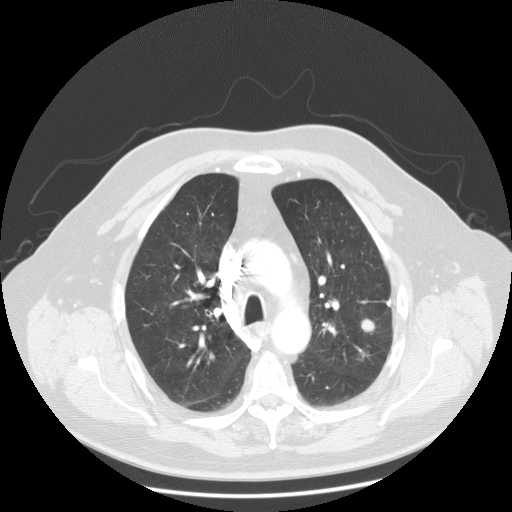
Axial slice 90 of 133 of a chest CT (slice 1 is the lowest), reconstructed with the STANDARD kernel at 120 kVp; 2.50 mm slice thickness and 420 mm image width.
Two pulmonary nodules on this slice, listed from the image's left to its right. (1) Pulmonary nodule, outlined by all four readers. Box on this slice left=360, top=318, right=375, bottom=333, the union of the readers' outlines on this slice; median longest diameter on this slice 13.1 mm (readers' outlines 12.5–14.1 mm). Ratings, median across the readers with their spread, for the whole nodule: texture 5/5 (solid) from all four readers; median margin 5/5 (circumscribed) (readers ranged 4/5 to 5/5 (circumscribed)); median sphericity 4.5/5 (readers ranged 3/5 (ovoid) to 5/5 (round)); calcification absent from all four readers; internal structure soft tissue, all four readers agreeing; subtlety 4.5/5 at the median of four readers, spread 3–5; malignancy likelihood 4.5/5 at the median of four readers, spread 2–5. (2) Pulmonary nodule, outlined by two of the four readers. Box on this slice left=386, top=300, right=390, bottom=307, the union of the readers' outlines on this slice; median longest diameter on this slice 5.6 mm (readers' outlines 5.2–6.0 mm). Median ratings and the readers' spread, for the whole nodule: texture 5/5 (solid) from both readers; margin 5/5 (circumscribed), both readers agreeing; sphericity 3/5 (ovoid) from both readers; calcification solid calcification, both readers agreeing; internal structure soft tissue, both readers agreeing; subtlety 4/5, both readers agreeing; malignancy likelihood 1/5, both readers agreeing. Scale key (1–5): texture non-solid→solid, margin indistinct→circumscribed, sphericity linear→round, subtlety extremely subtle→obvious, malignancy likelihood highly unlikely→highly suspicious of cancer. Box edges are in pixels from the top-left corner of the image.